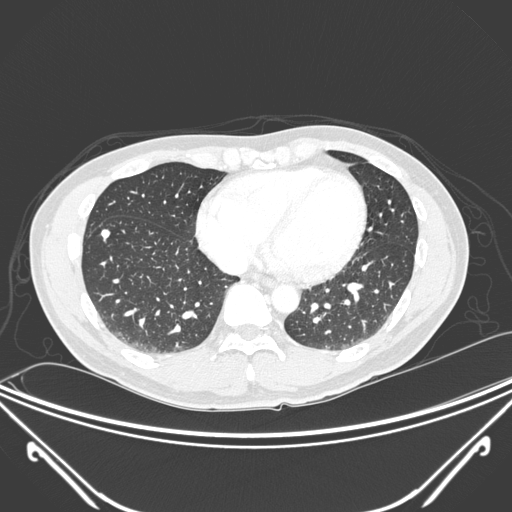
One axial slice (95 of 325, counting up from the lowest) of a chest CT acquired at 120 kVp with the D kernel; the image is 400 mm wide and the slice is 1.00 mm thick.
Pulmonary nodule, outlined by two of the four readers. Box on this slice left=101, top=229, right=110, bottom=238, the union of the readers' outlines on this slice; median longest diameter on this slice 7.6 mm (readers' outlines 7.4–7.8 mm). Median ratings and the readers' spread, for the whole nodule: texture 5/5 (solid), both readers agreeing; median margin 4.5/5 (readers ranged 4/5 to 5/5 (circumscribed)); sphericity 4/5 from both readers; calcification absent from both readers; internal structure soft tissue, both readers agreeing; subtlety 5/5 from both readers; malignancy likelihood 3.5/5 at the median of two readers, spread 3–4. Scale key (1–5): texture non-solid→solid, margin indistinct→circumscribed, sphericity linear→round, subtlety extremely subtle→obvious, malignancy likelihood highly unlikely→highly suspicious of cancer. Box edges are in pixels from the top-left corner of the image.